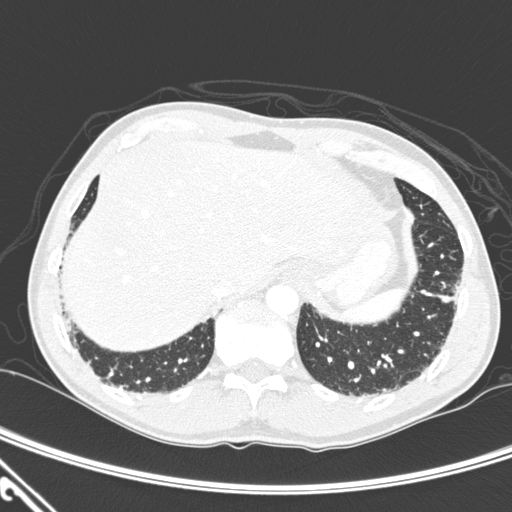
Axial chest CT slice 45 of 276 (counted from the lowest slice); 1.00 mm thick, image width 327 mm. Pulmonary nodule at left=439, top=295, right=451, bottom=303 (box = the union of the readers' outlines on this slice), outlined by two of the four readers; longest diameter on this slice 7.5 mm on average over the two outlines (6.9–8.1 mm). Ratings, by the readers' most common answer with dissent counted, for the whole nodule: texture 5/5 (solid) from both readers; margin split among the readers: 2/5 (one), 3/5 (one); sphericity split among the readers: 2/5 (one), 4/5 (one); calcification absent, both readers agreeing; internal structure soft tissue, both readers agreeing; subtlety split among the readers: 3/5 (one), 5/5 (one); malignancy likelihood 3/5 from both readers. Scale key (1–5): texture non-solid→solid, margin indistinct→circumscribed, sphericity linear→round, subtlety extremely subtle→obvious, malignancy likelihood highly unlikely→highly suspicious of cancer. Box edges are in pixels from the top-left corner of the image.
Scan settings: 120 kVp, D reconstruction kernel.